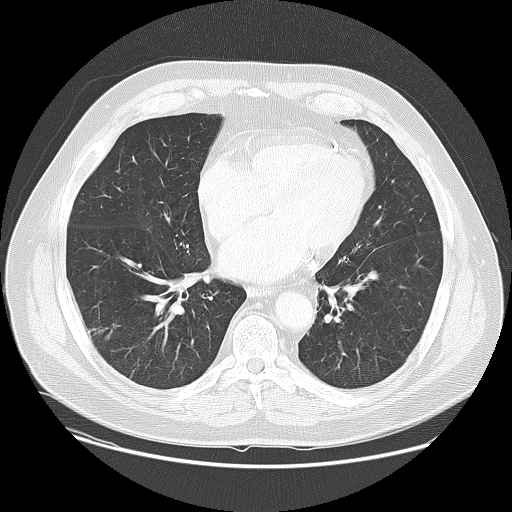
Axial chest CT slice 57 of 133 (counted from the lowest slice); tube voltage 120 kVp, convolution kernel LUNG; slices 2.50 mm thick, image width 420 mm.
Pulmonary nodule, outlined by all four readers, three of them on this slice. Box on this slice left=104, top=334, right=111, bottom=341, the union of the readers' outlines on this slice; longest diameter on this slice 5.7 mm on average over the three outlines (4.6–7.1 mm). Ratings, by the readers' most common answer with dissent counted, for the whole nodule: texture 5/5 (solid) from all four readers; most readers (three of four) put margin at 5/5 (circumscribed), others 4/5 (one); sphericity split among the readers: 3/5 (ovoid) (two), 4/5 (two); calcification absent from all four readers; internal structure soft tissue, all four readers agreeing; subtlety 5/5 by two of four readers; the rest gave 2/5 (one), 4/5 (one); malignancy likelihood 3/5 by three of four readers; the rest gave 2/5 (one). Scale key (1–5): texture non-solid→solid, margin indistinct→circumscribed, sphericity linear→round, subtlety extremely subtle→obvious, malignancy likelihood highly unlikely→highly suspicious of cancer. Box edges are in pixels from the top-left corner of the image.